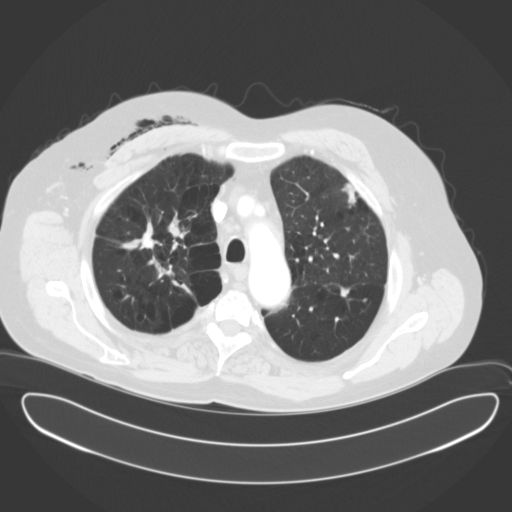
Axial chest CT slice 126 of 153 (counted from the lowest slice); tube voltage 120 kVp, convolution kernel B31f; slices 3.00 mm thick, image width 428 mm.
Two pulmonary nodules are outlined on this slice; from the image's left to its right: (1) Pulmonary nodule, outlined by two of the four readers. Box on this slice left=341, top=287, right=350, bottom=297, the union of the readers' outlines on this slice; median longest diameter on this slice 9.3 mm (readers' outlines 9.0–9.5 mm). Ratings, median across the readers with their spread, for the whole nodule: texture 5/5 (solid) from both readers; median margin 3.5/5 (readers ranged 3/5 to 4/5); sphericity 2.5/5 at the median of two readers, spread 2/5 to 3/5 (ovoid); calcification absent from both readers; internal structure soft tissue, both readers agreeing; subtlety 4/5, both readers agreeing; median malignancy likelihood 2/5 (readers ranged 1–3). (2) Pulmonary nodule outlined by three of the four readers; box left=340, top=182, right=357, bottom=208 (the union of the readers' outlines on this slice); the three outlines give a longest diameter on this slice between 16.9 and 22.3 mm. The readers' ratings, as ranges where they differ, for the whole nodule: texture from 4/5 to 5/5 (solid) across the three readers; margin from 2/5 to 4/5 across the three readers; sphericity from 2/5 to 3/5 (ovoid) across the three readers; calcification absent, all three readers agreeing; internal structure soft tissue from all three readers; subtlety 4–5/5 (the readers disagree); malignancy likelihood from 2/5 to 3/5 across the three readers. Scale key (1–5): texture non-solid→solid, margin indistinct→circumscribed, sphericity linear→round, subtlety extremely subtle→obvious, malignancy likelihood highly unlikely→highly suspicious of cancer. Box edges are in pixels from the top-left corner of the image.